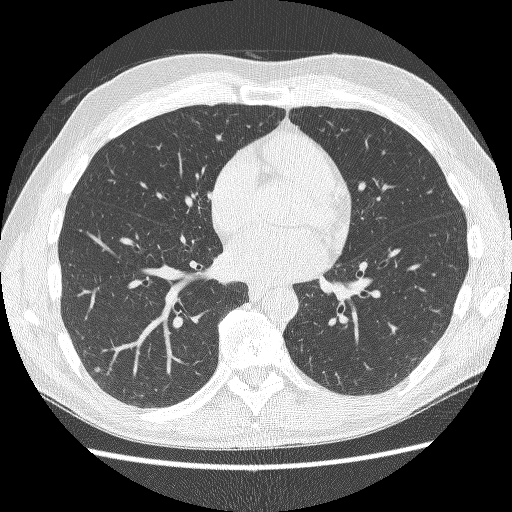
One axial slice (110 of 252, counting up from the lowest) of a chest CT acquired at 120 kVp with the BONE kernel; the image is 360 mm wide and the slice is 1.25 mm thick.
Pulmonary nodule, outlined by all four readers. Box on this slice left=93, top=366, right=101, bottom=372, the union of the readers' outlines on this slice; longest diameter on this slice 4.4–6.3 mm across the four outlines. The readers' ratings, as ranges where they differ, for the whole nodule: texture from 3/5 (part-solid) to 5/5 (solid) across the four readers; margin from 2/5 to 5/5 (circumscribed) across the four readers; sphericity from 4/5 to 5/5 (round) across the four readers; calcification absent from all four readers; internal structure soft tissue from all four readers; subtlety 1–3/5 (the readers disagree); malignancy likelihood 3/5, all four readers agreeing. Scale key (1–5): texture non-solid→solid, margin indistinct→circumscribed, sphericity linear→round, subtlety extremely subtle→obvious, malignancy likelihood highly unlikely→highly suspicious of cancer. Box edges are in pixels from the top-left corner of the image.